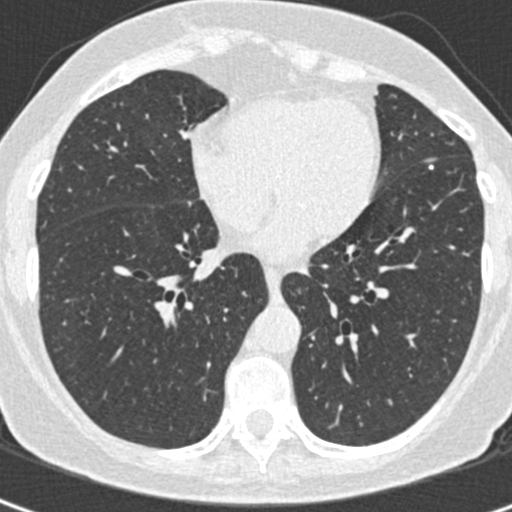
This is axial slice 165 of 408 (slice 1 is the lowest) of a chest CT; the image is 272 mm wide and the slice is 0.75 mm thick. No nodule of 3 mm or larger was outlined by any of the four readers on this slice.
Scan settings: 120 kVp, B30f reconstruction kernel.